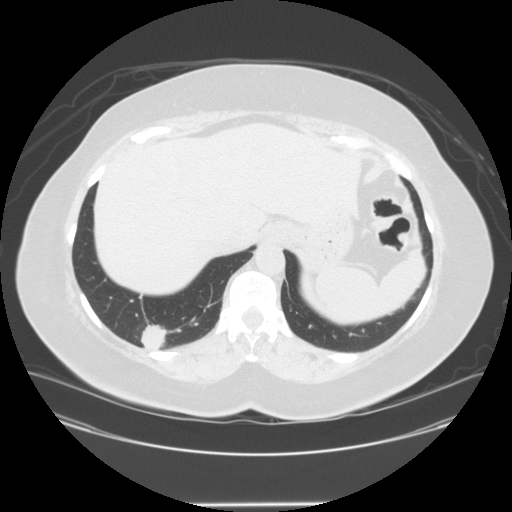
One axial slice (48 of 150, counting up from the lowest) of a chest CT acquired at 120 kVp with the STANDARD kernel; the image is 420 mm wide and the slice is 2.50 mm thick.
Pulmonary nodule outlined by three of the four readers; box left=139, top=324, right=167, bottom=347 (the union of the readers' outlines on this slice); longest diameter on this slice 22.9 mm on average over the three outlines (19.8–27.3 mm). The readers' prevailing ratings and who disagreed, for the whole nodule: texture 5/5 (solid), all three readers agreeing; margin 4/5 by two of three readers; the rest gave 2/5 (one); sphericity split among the readers: 3/5 (ovoid) (one), 4/5 (one), 5/5 (round) (one); calcification absent from all three readers; internal structure soft tissue, all three readers agreeing; subtlety 5/5 from all three readers; malignancy likelihood 5/5 from all three readers. Scale key (1–5): texture non-solid→solid, margin indistinct→circumscribed, sphericity linear→round, subtlety extremely subtle→obvious, malignancy likelihood highly unlikely→highly suspicious of cancer. Box edges are in pixels from the top-left corner of the image.